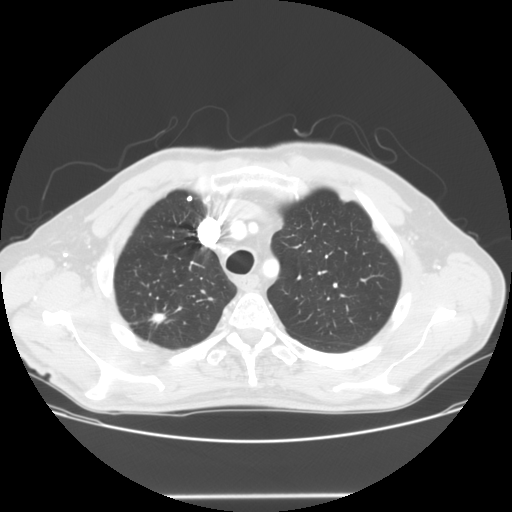
Axial chest CT slice 105 of 128 (counted from the lowest slice); 2.50 mm thick, image width 380 mm. Two pulmonary nodules are outlined on this slice; from the image's left to its right: (1) Pulmonary nodule, outlined by all four readers. Box on this slice left=148, top=312, right=167, bottom=326, the union of the readers' outlines on this slice; longest diameter on this slice 13.5–14.8 mm across the four outlines. Ratings across the readers, for the whole nodule: texture from 4/5 to 5/5 (solid) across the four readers; margin from 3/5 to 4/5 across the four readers; sphericity from 2/5 to 5/5 (round) across the four readers; calcification: absent (three), central calcification (one); internal structure soft tissue, all four readers agreeing; subtlety from 4/5 to 5/5 across the four readers; malignancy likelihood from 2/5 to 5/5 across the four readers. (2) Pulmonary nodule at left=187, top=196, right=192, bottom=201 (box = the union of the readers' outlines on this slice), outlined by two of the four readers; the two outlines give a longest diameter on this slice between 3.7 and 5.2 mm. The readers' ratings, as ranges where they differ, for the whole nodule: texture 5/5 (solid) from both readers; margin 5/5 (circumscribed) from both readers; sphericity 5/5 (round), both readers agreeing; calcification solid calcification, both readers agreeing; internal structure soft tissue, both readers agreeing; subtlety 5/5 from both readers; malignancy likelihood 1/5, both readers agreeing. Scale key (1–5): texture non-solid→solid, margin indistinct→circumscribed, sphericity linear→round, subtlety extremely subtle→obvious, malignancy likelihood highly unlikely→highly suspicious of cancer. Box edges are in pixels from the top-left corner of the image.
Acquired at 120 kVp and reconstructed with the STANDARD kernel.